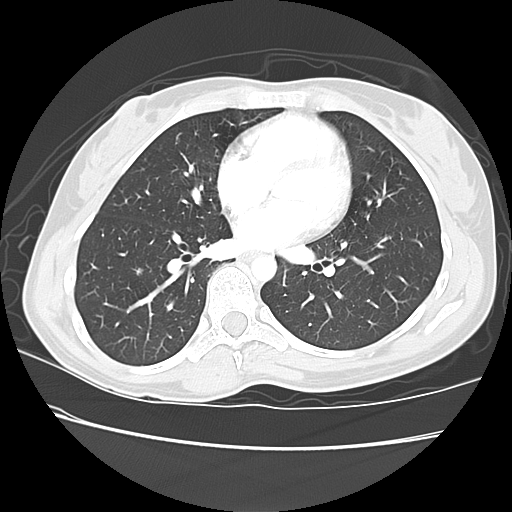
Axial slice 69 of 140 of a chest CT (slice 1 is the lowest), reconstructed with the LUNG kernel at 120 kVp; 2.50 mm slice thickness and 320 mm image width.
Pulmonary nodule at left=133, top=267, right=144, bottom=276 (box = the union of the readers' outlines on this slice), outlined by all four readers; median longest diameter on this slice 5.8 mm (readers' outlines 4.8–6.4 mm). Median ratings and the readers' spread, for the whole nodule: texture 5/5 (solid), all four readers agreeing; median margin 5/5 (circumscribed) (readers ranged 4/5 to 5/5 (circumscribed)); median sphericity 3.5/5 (readers ranged 3/5 (ovoid) to 5/5 (round)); calcification split among the readers: solid calcification (two), absent (two); internal structure soft tissue, all four readers agreeing; subtlety 4.5/5 at the median of four readers, spread 3–5; malignancy likelihood 2/5 at the median of four readers, spread 1–3. Scale key (1–5): texture non-solid→solid, margin indistinct→circumscribed, sphericity linear→round, subtlety extremely subtle→obvious, malignancy likelihood highly unlikely→highly suspicious of cancer. Box edges are in pixels from the top-left corner of the image.